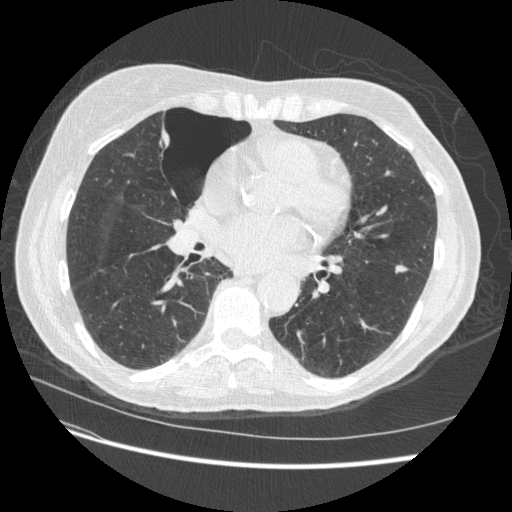
Axial slice 232 of 509 of a chest CT (slice 1 is the lowest), reconstructed with the STANDARD kernel at 120 kVp; 1.25 mm slice thickness and 360 mm image width.
Pulmonary nodule at left=395, top=264, right=409, bottom=275 (box = the union of the readers' outlines on this slice), outlined by three of the four readers; median longest diameter on this slice 10.2 mm (readers' outlines 8.2–11.0 mm). Median ratings and the readers' spread, for the whole nodule: texture 5/5 (solid) at the median of three readers, spread 4/5 to 5/5 (solid); median margin 4/5 (readers ranged 3/5 to 5/5 (circumscribed)); median sphericity 3/5 (ovoid) (readers ranged 2/5 to 4/5); calcification absent from all three readers; internal structure soft tissue from all three readers; subtlety 4/5, all three readers agreeing; malignancy likelihood 3/5 at the median of three readers, spread 2–4. Scale key (1–5): texture non-solid→solid, margin indistinct→circumscribed, sphericity linear→round, subtlety extremely subtle→obvious, malignancy likelihood highly unlikely→highly suspicious of cancer. Box edges are in pixels from the top-left corner of the image.